Axial chest CT slice 329 of 487 (counted from the lowest slice); tube voltage 120 kVp, convolution kernel STANDARD; slices 1.25 mm thick, image width 300 mm.
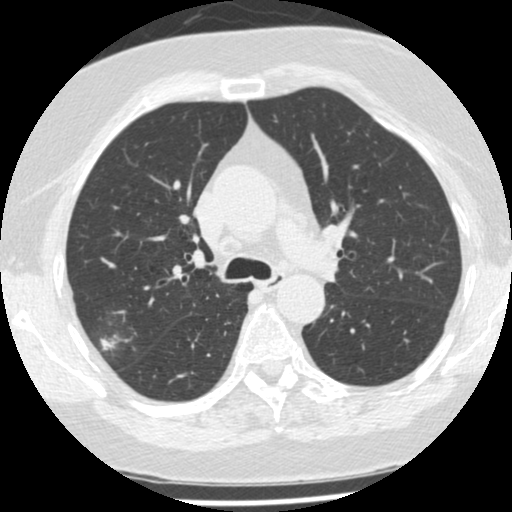
Pulmonary nodule, outlined by two of the four readers. Box on this slice left=89, top=327, right=126, bottom=363, the union of the readers' outlines on this slice; longest diameter on this slice 16.8 mm on average over the two outlines (9.0–24.5 mm). Ratings, by the readers' most common answer with dissent counted, for the whole nodule: texture 3/5 (part-solid), both readers agreeing; margin split among the readers: 1/5 (indistinct) (one), 2/5 (one); sphericity 4/5, both readers agreeing; calcification absent from both readers; internal structure soft tissue from both readers; subtlety 4/5, both readers agreeing; malignancy likelihood split among the readers: 3/5 (one), 4/5 (one). Scale key (1–5): texture non-solid→solid, margin indistinct→circumscribed, sphericity linear→round, subtlety extremely subtle→obvious, malignancy likelihood highly unlikely→highly suspicious of cancer. Box edges are in pixels from the top-left corner of the image.